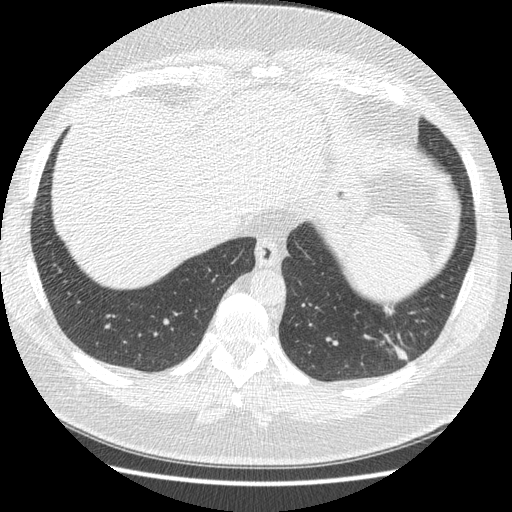
This is axial slice 69 of 421 (slice 1 is the lowest) of a chest CT; the image is 360 mm wide and the slice is 1.25 mm thick. Pulmonary nodule at left=382, top=306, right=408, bottom=362 (box = the union of the readers' outlines on this slice), outlined four times (the source holds four more outlines, not used); median longest diameter on this slice 25.4 mm (readers' outlines 10.4–41.5 mm). Median ratings and the readers' spread, for the whole nodule: median texture 5/5 (solid) (readers ranged 4/5 to 5/5 (solid)); median margin 4/5 (readers ranged 3/5 to 4/5); median sphericity 2.5/5 (readers ranged 2/5 to 4/5); calcification absent, all four readers agreeing; internal structure soft tissue from all four readers; subtlety 5/5 at the median of four readers, spread 4–5; malignancy likelihood 3.5/5 at the median of four readers, spread 2–5. Scale key (1–5): texture non-solid→solid, margin indistinct→circumscribed, sphericity linear→round, subtlety extremely subtle→obvious, malignancy likelihood highly unlikely→highly suspicious of cancer. Box edges are in pixels from the top-left corner of the image.
Tube voltage 120 kVp; convolution kernel STANDARD.